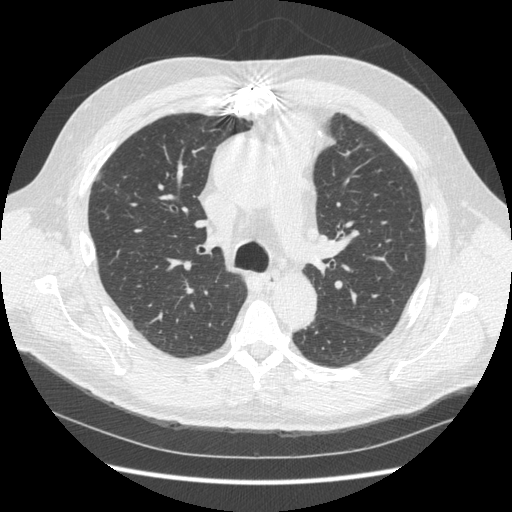
Axial chest CT slice 224 of 369 (counted from the lowest slice); tube voltage 120 kVp, convolution kernel STANDARD; slices 1.25 mm thick, image width 360 mm.
Pulmonary nodule at left=96, top=169, right=104, bottom=183 (box = that reader's outline on this slice), outlined by one of the four readers; longest diameter on this slice 10.5 mm. That reader's ratings, for the whole nodule: texture 1/5 (non-solid); margin 1/5 (indistinct); sphericity 3/5 (ovoid); calcification absent; internal structure soft tissue; subtlety 3/5; malignancy likelihood 3/5. Scale key (1–5): texture non-solid→solid, margin indistinct→circumscribed, sphericity linear→round, subtlety extremely subtle→obvious, malignancy likelihood highly unlikely→highly suspicious of cancer. Box edges are in pixels from the top-left corner of the image.